One axial slice (139 of 321, counting up from the lowest) of a chest CT acquired at 120 kVp with the D kernel; the image is 285 mm wide and the slice is 2.00 mm thick.
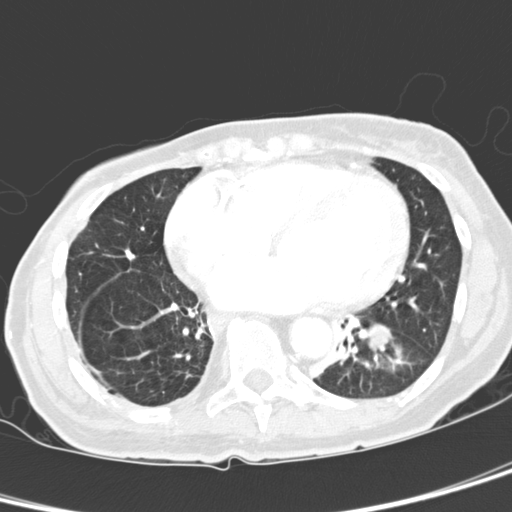
Pulmonary nodule at left=367, top=323, right=394, bottom=353 (box = the union of the readers' outlines on this slice), outlined by all four readers; longest diameter on this slice 15.6 mm on average over the four outlines (13.4–16.9 mm). Ratings, by the readers' most common answer with dissent counted, for the whole nodule: texture split among the readers: 4/5 (two), 5/5 (solid) (two); margin 5/5 (circumscribed) by two of four readers; the rest gave 3/5 (one), 4/5 (one); sphericity 5/5 (round) by three of four readers; the rest gave 4/5 (one); calcification absent, all four readers agreeing; internal structure soft tissue from all four readers; most readers (three of four) put subtlety at 5/5, others 4/5 (one); malignancy likelihood 5/5 by two of four readers; the rest gave 2/5 (one), 3/5 (one). Scale key (1–5): texture non-solid→solid, margin indistinct→circumscribed, sphericity linear→round, subtlety extremely subtle→obvious, malignancy likelihood highly unlikely→highly suspicious of cancer. Box edges are in pixels from the top-left corner of the image.